Axial slice 160 of 245 of a chest CT (slice 1 is the lowest), reconstructed with the STANDARD kernel at 120 kVp; 2.50 mm slice thickness and 280 mm image width.
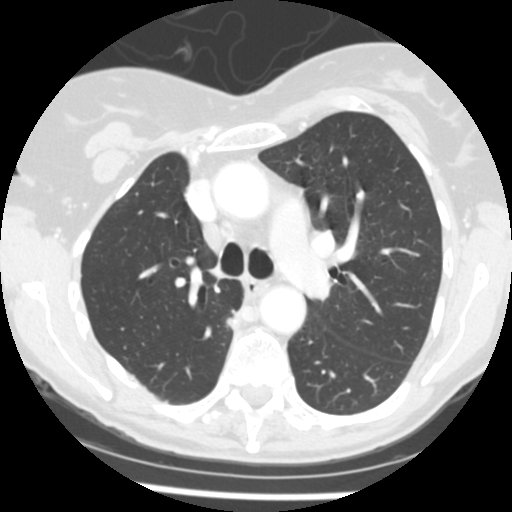
Pulmonary nodule, outlined by all four readers. Box on this slice left=225, top=312, right=241, bottom=331, the union of the readers' outlines on this slice; longest diameter on this slice 9.2 mm on average over the four outlines (8.0–11.5 mm). Ratings, by the readers' most common answer with dissent counted, for the whole nodule: texture 5/5 (solid) from all four readers; margin 4/5 by two of four readers; the rest gave 3/5 (one), 5/5 (circumscribed) (one); sphericity split among the readers: 2/5 (one), 3/5 (ovoid) (one), 4/5 (one), 5/5 (round) (one); calcification absent from all four readers; internal structure soft tissue from all four readers; most readers (three of four) put subtlety at 4/5, others 5/5 (one); malignancy likelihood 4/5 by two of four readers; the rest gave 3/5 (one), 5/5 (one). Scale key (1–5): texture non-solid→solid, margin indistinct→circumscribed, sphericity linear→round, subtlety extremely subtle→obvious, malignancy likelihood highly unlikely→highly suspicious of cancer. Box edges are in pixels from the top-left corner of the image.